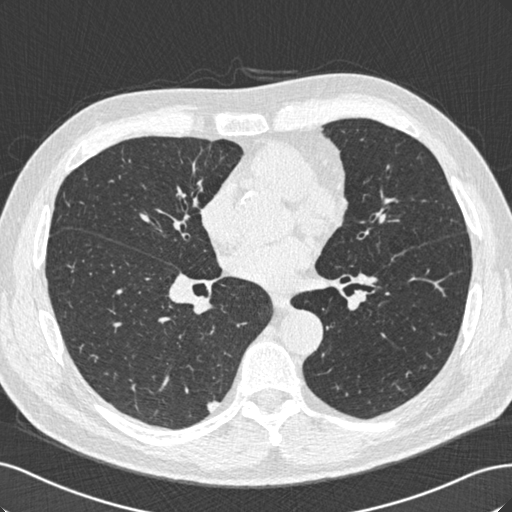
Axial chest CT slice 297 of 529 (counted from the lowest slice); tube voltage 120 kVp, convolution kernel B30f; slices 0.75 mm thick, image width 360 mm.
Pulmonary nodule outlined by all four readers; box left=207, top=401, right=219, bottom=412 (the union of the readers' outlines on this slice); median longest diameter on this slice 9.2 mm (readers' outlines 8.6–9.6 mm). Median ratings and the readers' spread, for the whole nodule: texture 5/5 (solid), all four readers agreeing; margin 5/5 (circumscribed) at the median of four readers, spread 4/5 to 5/5 (circumscribed); median sphericity 4.5/5 (readers ranged 3/5 (ovoid) to 5/5 (round)); calcification absent, all four readers agreeing; internal structure soft tissue from all four readers; median subtlety 4.5/5 (readers ranged 3–5); malignancy likelihood 3/5 at the median of four readers, spread 2–5. Scale key (1–5): texture non-solid→solid, margin indistinct→circumscribed, sphericity linear→round, subtlety extremely subtle→obvious, malignancy likelihood highly unlikely→highly suspicious of cancer. Box edges are in pixels from the top-left corner of the image.